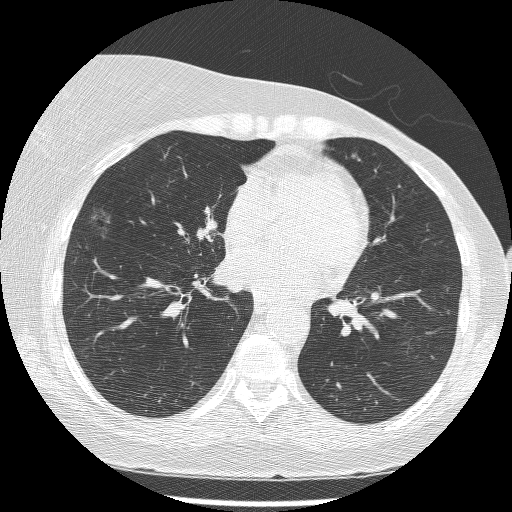
This is axial slice 81 of 209 (slice 1 is the lowest) of a chest CT; the image is 316 mm wide and the slice is 1.25 mm thick. Three pulmonary nodules on this slice, listed from the image's left to its right. (1) Pulmonary nodule at left=88, top=204, right=111, bottom=238 (box = the union of the readers' outlines on this slice), outlined by three of the four readers, two of them on this slice; median longest diameter on this slice 20.9 mm (readers' outlines 20.5–21.3 mm). Ratings, median across the readers with their spread, for the whole nodule: texture 1/5 (non-solid) from all three readers; margin 1/5 (indistinct) from all three readers; median sphericity 4/5 (readers ranged 3/5 (ovoid) to 4/5); calcification absent, all three readers agreeing; internal structure soft tissue, all three readers agreeing; subtlety 2/5 at the median of three readers, spread 1–3; median malignancy likelihood 4/5 (readers ranged 3–5). (2) Pulmonary nodule outlined by three of the four readers; box left=196, top=218, right=218, bottom=241 (the union of the readers' outlines on this slice); longest diameter on this slice 13.7–16.3 mm across the three outlines. Ratings across the readers, for the whole nodule: texture 5/5 (solid) from all three readers; margin from 4/5 to 5/5 (circumscribed) across the three readers; sphericity from 3/5 (ovoid) to 4/5 across the three readers; calcification absent, all three readers agreeing; internal structure soft tissue from all three readers; subtlety 5/5, all three readers agreeing; malignancy likelihood 5/5, all three readers agreeing. (3) Pulmonary nodule, outlined by one of the four readers. Box on this slice left=351, top=152, right=357, bottom=159, that reader's outline on this slice; longest diameter on this slice 5.2 mm. Ratings by that reader, for the whole nodule: texture 3/5 (part-solid); margin 1/5 (indistinct); sphericity 3/5 (ovoid); calcification absent; internal structure soft tissue; subtlety 3/5; malignancy likelihood 3/5. Scale key (1–5): texture non-solid→solid, margin indistinct→circumscribed, sphericity linear→round, subtlety extremely subtle→obvious, malignancy likelihood highly unlikely→highly suspicious of cancer. Box edges are in pixels from the top-left corner of the image.
Scan settings: 120 kVp, BONE reconstruction kernel.